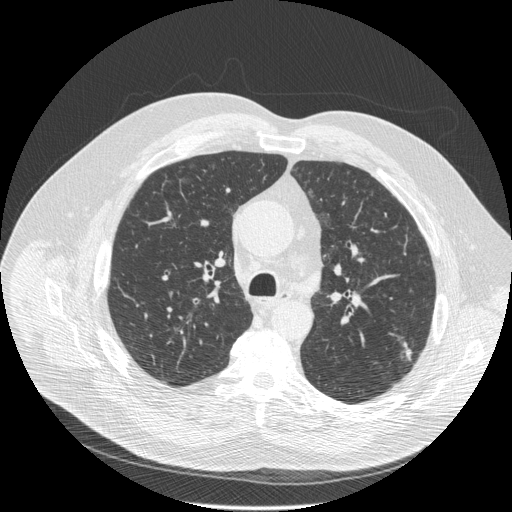
This is axial slice 331 of 516 (slice 1 is the lowest) of a chest CT; the image is 420 mm wide and the slice is 1.25 mm thick. Pulmonary nodule at left=402, top=342, right=414, bottom=361 (box = the union of the readers' outlines on this slice), outlined by three of the four readers, two of them on this slice; longest diameter on this slice 14.2 mm on average over the two outlines (11.4–16.9 mm). The readers' prevailing ratings and who disagreed, for the whole nodule: texture split among the readers: 3/5 (part-solid) (one), 4/5 (one), 5/5 (solid) (one); margin 3/5 by two of three readers; the rest gave 4/5 (one); sphericity 2/5 from all three readers; calcification absent from all three readers; internal structure soft tissue, all three readers agreeing; subtlety 5/5, all three readers agreeing; malignancy likelihood 4/5 from all three readers. Scale key (1–5): texture non-solid→solid, margin indistinct→circumscribed, sphericity linear→round, subtlety extremely subtle→obvious, malignancy likelihood highly unlikely→highly suspicious of cancer. Box edges are in pixels from the top-left corner of the image.
Scan settings: 120 kVp, STANDARD reconstruction kernel.